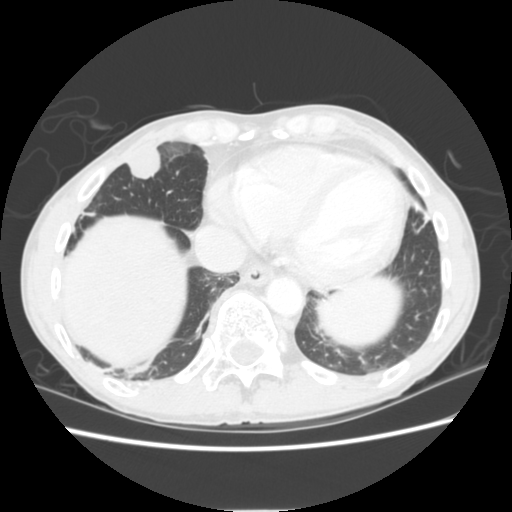
Axial slice 56 of 255 of a chest CT (slice 1 is the lowest), reconstructed with the STANDARD kernel at 120 kVp; 2.50 mm slice thickness and 340 mm image width.
Pulmonary nodule outlined by all four readers; box left=126, top=145, right=162, bottom=181 (the union of the readers' outlines on this slice); longest diameter on this slice 24.5 mm on average over the four outlines (22.7–26.4 mm). Ratings, by the readers' most common answer with dissent counted, for the whole nodule: texture 5/5 (solid) from all four readers; margin split among the readers: 4/5 (two), 5/5 (circumscribed) (two); sphericity 4/5 by two of four readers; the rest gave 3/5 (ovoid) (one), 5/5 (round) (one); calcification absent, all four readers agreeing; internal structure soft tissue, all four readers agreeing; subtlety 5/5, all four readers agreeing; most readers (three of four) put malignancy likelihood at 5/5, others 3/5 (one). Scale key (1–5): texture non-solid→solid, margin indistinct→circumscribed, sphericity linear→round, subtlety extremely subtle→obvious, malignancy likelihood highly unlikely→highly suspicious of cancer. Box edges are in pixels from the top-left corner of the image.